Chest CT, axial plane, 120 kVp, kernel B30f. Slice 76/192 from the bottom of the scan; thickness 2.00 mm; image width 340 mm.
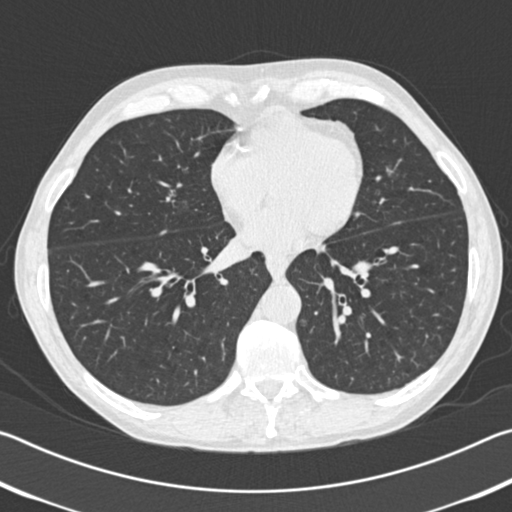
Pulmonary nodule at left=176, top=200, right=189, bottom=212 (box = that reader's outline on this slice), outlined by one of the four readers; longest diameter on this slice 9.6 mm. That reader's ratings, for the whole nodule: texture 1/5 (non-solid); margin 2/5; sphericity 4/5; calcification absent; internal structure soft tissue; subtlety 2/5; malignancy likelihood 2/5. Scale key (1–5): texture non-solid→solid, margin indistinct→circumscribed, sphericity linear→round, subtlety extremely subtle→obvious, malignancy likelihood highly unlikely→highly suspicious of cancer. Box edges are in pixels from the top-left corner of the image.